Chest CT, axial plane, 130 kVp, kernel B20s. Slice 146/331 from the bottom of the scan; thickness 1.25 mm; image width 254 mm.
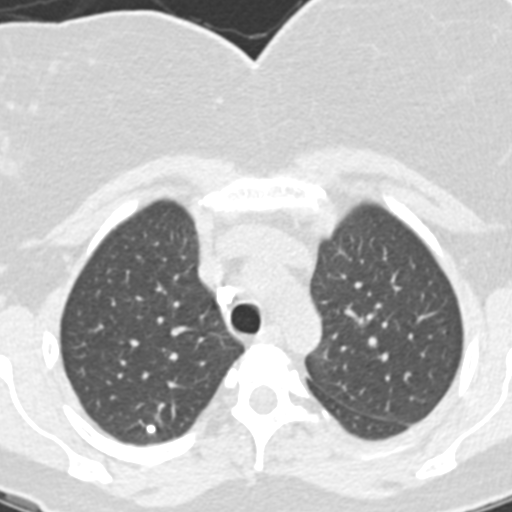
Pulmonary nodule, outlined by all four readers. Box on this slice left=146, top=423, right=156, bottom=434, the union of the readers' outlines on this slice; median longest diameter on this slice 5.2 mm (readers' outlines 4.4–6.2 mm). Median ratings and the readers' spread, for the whole nodule: texture 5/5 (solid), all four readers agreeing; margin 5/5 (circumscribed) from all four readers; sphericity 5/5 (round) at the median of four readers, spread 4/5 to 5/5 (round); calcification: solid calcification (three), central calcification (one); internal structure soft tissue from all four readers; subtlety 5/5 at the median of four readers, spread 4–5; malignancy likelihood 1/5, all four readers agreeing. Scale key (1–5): texture non-solid→solid, margin indistinct→circumscribed, sphericity linear→round, subtlety extremely subtle→obvious, malignancy likelihood highly unlikely→highly suspicious of cancer. Box edges are in pixels from the top-left corner of the image.